Axial slice 254 of 321 of a chest CT (slice 1 is the lowest), reconstructed with the D kernel at 120 kVp; 2.00 mm slice thickness and 285 mm image width.
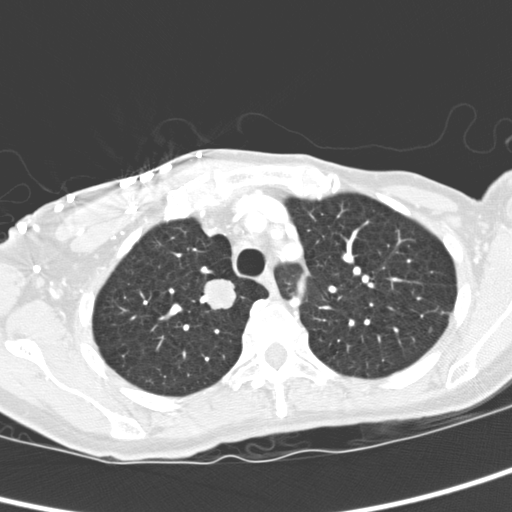
Pulmonary nodule, outlined by all four readers. Box on this slice left=204, top=278, right=237, bottom=310, the union of the readers' outlines on this slice; median longest diameter on this slice 19.2 mm (readers' outlines 18.6–20.4 mm). Median ratings and the readers' spread, for the whole nodule: texture 5/5 (solid) from all four readers; margin 5/5 (circumscribed) at the median of four readers, spread 4/5 to 5/5 (circumscribed); median sphericity 5/5 (round) (readers ranged 4/5 to 5/5 (round)); calcification absent, all four readers agreeing; internal structure soft tissue from all four readers; subtlety 5/5 from all four readers; malignancy likelihood 4.5/5 at the median of four readers, spread 3–5. Scale key (1–5): texture non-solid→solid, margin indistinct→circumscribed, sphericity linear→round, subtlety extremely subtle→obvious, malignancy likelihood highly unlikely→highly suspicious of cancer. Box edges are in pixels from the top-left corner of the image.